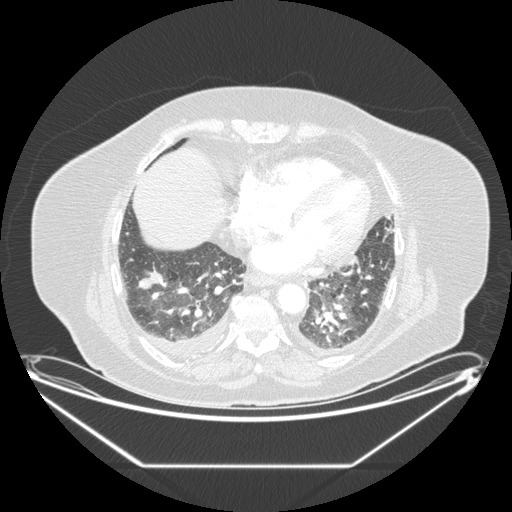
Axial chest CT slice 63 of 206 (counted from the lowest slice); tube voltage 120 kVp, convolution kernel STANDARD; slices 1.25 mm thick, image width 460 mm.
Pulmonary nodule at left=137, top=265, right=164, bottom=290 (box = the union of the readers' outlines on this slice), outlined by all four readers; the four outlines give a longest diameter on this slice between 23.9 and 26.5 mm. Ratings across the readers, for the whole nodule: texture from 4/5 to 5/5 (solid) across the four readers; margin 4/5 from all four readers; sphericity from 3/5 (ovoid) to 5/5 (round) across the four readers; calcification absent, all four readers agreeing; internal structure soft tissue from all four readers; subtlety rated between 4 and 5 out of 5 by the four readers; malignancy likelihood 3–5/5 (the readers disagree). Scale key (1–5): texture non-solid→solid, margin indistinct→circumscribed, sphericity linear→round, subtlety extremely subtle→obvious, malignancy likelihood highly unlikely→highly suspicious of cancer. Box edges are in pixels from the top-left corner of the image.